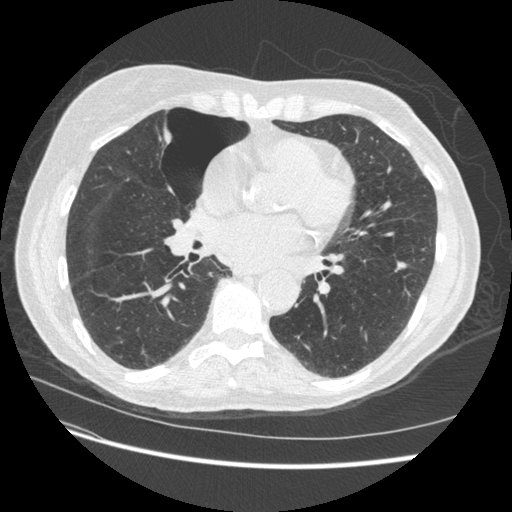
Axial chest CT slice 228 of 509 (counted from the lowest slice); 1.25 mm thick, image width 360 mm. Pulmonary nodule, outlined by three of the four readers. Box on this slice left=394, top=261, right=408, bottom=274, the union of the readers' outlines on this slice; longest diameter on this slice 8.6–11.4 mm across the three outlines. The readers' ratings, as ranges where they differ, for the whole nodule: texture from 4/5 to 5/5 (solid) across the three readers; margin from 3/5 to 5/5 (circumscribed) across the three readers; sphericity from 2/5 to 4/5 across the three readers; calcification absent, all three readers agreeing; internal structure soft tissue from all three readers; subtlety 4/5, all three readers agreeing; malignancy likelihood from 2/5 to 4/5 across the three readers. Scale key (1–5): texture non-solid→solid, margin indistinct→circumscribed, sphericity linear→round, subtlety extremely subtle→obvious, malignancy likelihood highly unlikely→highly suspicious of cancer. Box edges are in pixels from the top-left corner of the image.
Scan settings: 120 kVp, STANDARD reconstruction kernel.